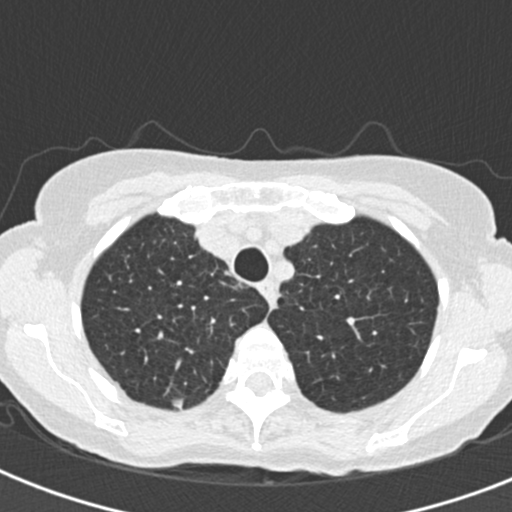
Axial chest CT slice 156 of 192 (counted from the lowest slice); 2.00 mm thick, image width 290 mm. Pulmonary nodule at left=171, top=398, right=184, bottom=409 (box = the union of the readers' outlines on this slice), outlined by three of the four readers; longest diameter on this slice 7.3 mm on average over the three outlines (6.9–8.0 mm). Ratings, by the readers' most common answer with dissent counted, for the whole nodule: most readers (two of three) put texture at 5/5 (solid), others 4/5 (one); most readers (two of three) put margin at 4/5, others 5/5 (circumscribed) (one); sphericity 4/5 by two of three readers; the rest gave 3/5 (ovoid) (one); calcification absent from all three readers; internal structure soft tissue from all three readers; subtlety 4/5 from all three readers; most readers (two of three) put malignancy likelihood at 3/5, others 4/5 (one). Scale key (1–5): texture non-solid→solid, margin indistinct→circumscribed, sphericity linear→round, subtlety extremely subtle→obvious, malignancy likelihood highly unlikely→highly suspicious of cancer. Box edges are in pixels from the top-left corner of the image.
Tube voltage 120 kVp; convolution kernel B30f.